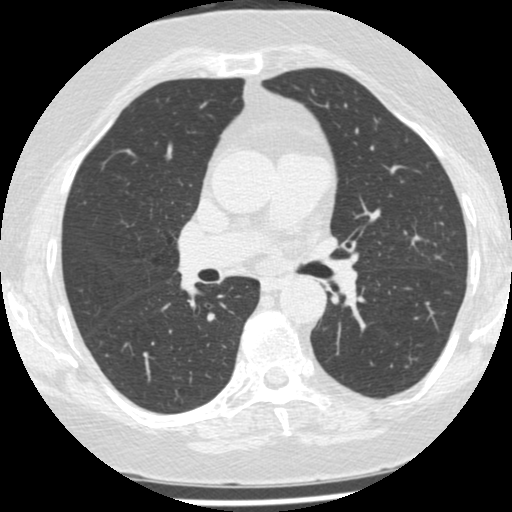
Axial chest CT slice 281 of 487 (counted from the lowest slice); tube voltage 120 kVp, convolution kernel STANDARD; slices 1.25 mm thick, image width 300 mm.
This slice carries no reader outline of a nodule 3 mm or larger.